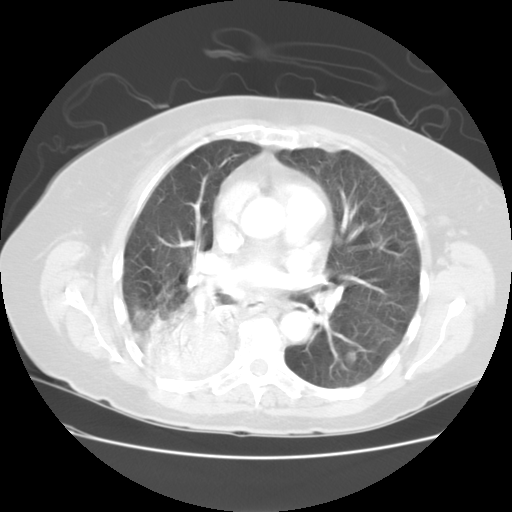
Axial slice 90 of 133 of a chest CT (slice 1 is the lowest), reconstructed with the STANDARD kernel at 120 kVp; 2.50 mm slice thickness and 360 mm image width.
Pulmonary nodule outlined by all four readers; box left=345, top=352, right=357, bottom=362 (the union of the readers' outlines on this slice); the four outlines give a longest diameter on this slice between 6.0 and 8.6 mm. The readers' ratings, as ranges where they differ, for the whole nodule: texture from 4/5 to 5/5 (solid) across the four readers; margin from 3/5 to 5/5 (circumscribed) across the four readers; sphericity from 2/5 to 5/5 (round) across the four readers; calcification absent, all four readers agreeing; internal structure soft tissue, all four readers agreeing; subtlety rated between 4 and 5 out of 5 by the four readers; malignancy likelihood 3/5 from all four readers. Scale key (1–5): texture non-solid→solid, margin indistinct→circumscribed, sphericity linear→round, subtlety extremely subtle→obvious, malignancy likelihood highly unlikely→highly suspicious of cancer. Box edges are in pixels from the top-left corner of the image.